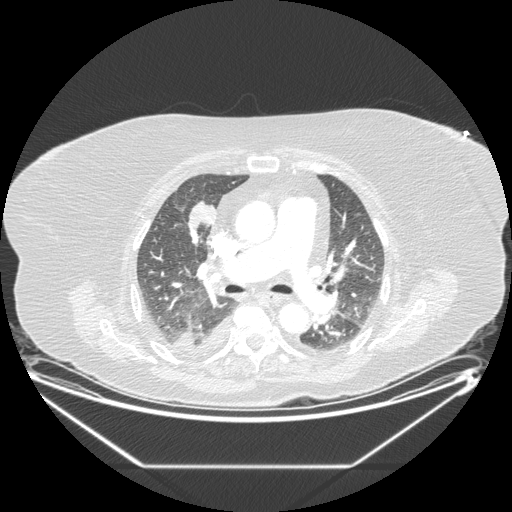
This is axial slice 116 of 206 (slice 1 is the lowest) of a chest CT; the image is 460 mm wide and the slice is 1.25 mm thick. Pulmonary nodule at left=187, top=200, right=218, bottom=231 (box = the union of the readers' outlines on this slice), outlined by three of the four readers; longest diameter on this slice 29.6 mm on average over the three outlines (28.8–30.1 mm). The readers' prevailing ratings and who disagreed, for the whole nodule: most readers (two of three) put texture at 5/5 (solid), others 1/5 (non-solid) (one); margin 4/5, all three readers agreeing; sphericity 3/5 (ovoid) by two of three readers; the rest gave 2/5 (one); calcification absent from all three readers; internal structure soft tissue, all three readers agreeing; most readers (two of three) put subtlety at 5/5, others 4/5 (one); malignancy likelihood 5/5 by two of three readers; the rest gave 3/5 (one). Scale key (1–5): texture non-solid→solid, margin indistinct→circumscribed, sphericity linear→round, subtlety extremely subtle→obvious, malignancy likelihood highly unlikely→highly suspicious of cancer. Box edges are in pixels from the top-left corner of the image.
Acquired at 120 kVp and reconstructed with the STANDARD kernel.